One axial slice (163 of 368, counting up from the lowest) of a chest CT acquired at 120 kVp with the B70f kernel; the image is 319 mm wide and the slice is 2.00 mm thick.
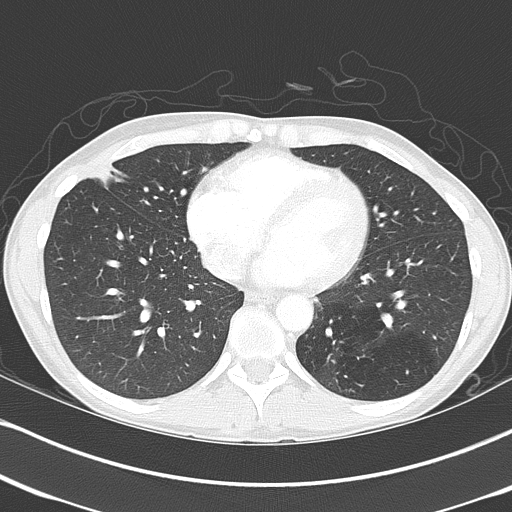
Pulmonary nodule, outlined by all four readers, two of them on this slice. Box on this slice left=86, top=163, right=129, bottom=191, the union of the readers' outlines on this slice; the two outlines give a longest diameter on this slice between 18.9 and 26.9 mm. The readers' ratings, as ranges where they differ, for the whole nodule: texture 5/5 (solid) from all four readers; margin from 2/5 to 5/5 (circumscribed) across the four readers; sphericity from 2/5 to 3/5 (ovoid) across the four readers; calcification split among the readers: laminated calcification (one), absent (one), popcorn calcification (one), non-central calcification (one); internal structure soft tissue, all four readers agreeing; subtlety 5/5 from all four readers; malignancy likelihood 1–5/5 (the readers disagree). Scale key (1–5): texture non-solid→solid, margin indistinct→circumscribed, sphericity linear→round, subtlety extremely subtle→obvious, malignancy likelihood highly unlikely→highly suspicious of cancer. Box edges are in pixels from the top-left corner of the image.